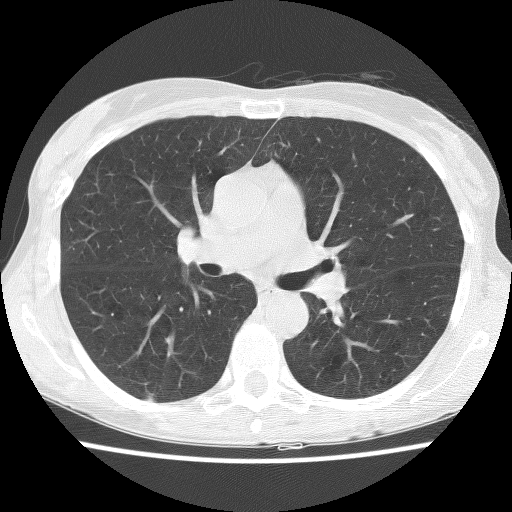
Axial slice 75 of 123 of a chest CT (slice 1 is the lowest), reconstructed with the BONE kernel at 140 kVp; 2.50 mm slice thickness and 300 mm image width.
Pulmonary nodule outlined by one of the four readers; box left=143, top=397, right=153, bottom=402 (that reader's outline on this slice); longest diameter on this slice 6.1 mm. Ratings by that reader, for the whole nodule: texture 5/5 (solid); margin 5/5 (circumscribed); sphericity 5/5 (round); calcification absent; internal structure soft tissue; subtlety 5/5; malignancy likelihood 2/5. Scale key (1–5): texture non-solid→solid, margin indistinct→circumscribed, sphericity linear→round, subtlety extremely subtle→obvious, malignancy likelihood highly unlikely→highly suspicious of cancer. Box edges are in pixels from the top-left corner of the image.